Axial slice 192 of 345 of a chest CT (slice 1 is the lowest), reconstructed with the B70f kernel at 120 kVp; 2.00 mm slice thickness and 277 mm image width.
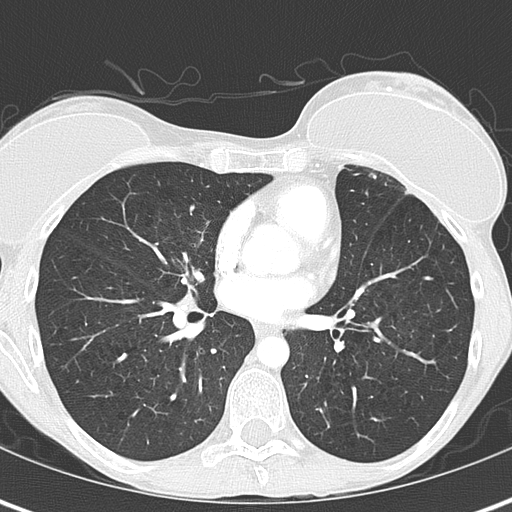
Pulmonary nodule, outlined by all four readers, one of them on this slice. Box on this slice left=341, top=340, right=345, bottom=348, the one reader's outline on this slice; longest diameter on this slice 4.4 mm. Ratings across the readers, for the whole nodule: texture 5/5 (solid), all four readers agreeing; margin 5/5 (circumscribed) from all four readers; sphericity from 4/5 to 5/5 (round) across the four readers; calcification split among the readers: laminated calcification (two), solid calcification (two); internal structure soft tissue from all four readers; subtlety 2–5/5 (the readers disagree); malignancy likelihood 1/5, all four readers agreeing. Scale key (1–5): texture non-solid→solid, margin indistinct→circumscribed, sphericity linear→round, subtlety extremely subtle→obvious, malignancy likelihood highly unlikely→highly suspicious of cancer. Box edges are in pixels from the top-left corner of the image.